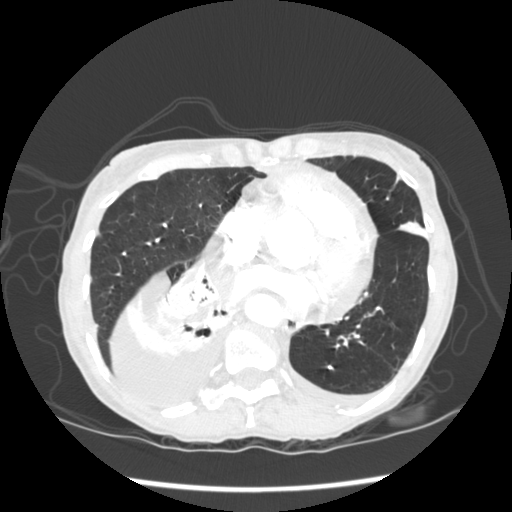
Slice 86/233 of a chest CT, counting up from the lowest; image width 340 mm, slice thickness 1.25 mm. Pulmonary nodule outlined by two of the four readers; box left=328, top=365, right=334, bottom=370 (the union of the readers' outlines on this slice); longest diameter on this slice 4.2 mm on average over the two outlines (3.9–4.5 mm). Ratings, by the readers' most common answer with dissent counted, for the whole nodule: texture 5/5 (solid) from both readers; margin 5/5 (circumscribed) from both readers; sphericity split among the readers: 4/5 (one), 5/5 (round) (one); calcification split among the readers: absent (one), solid calcification (one); internal structure soft tissue, both readers agreeing; subtlety 3/5 from both readers; malignancy likelihood split among the readers: 1/5 (one), 2/5 (one). Scale key (1–5): texture non-solid→solid, margin indistinct→circumscribed, sphericity linear→round, subtlety extremely subtle→obvious, malignancy likelihood highly unlikely→highly suspicious of cancer. Box edges are in pixels from the top-left corner of the image.
Tube voltage 120 kVp; convolution kernel STANDARD.